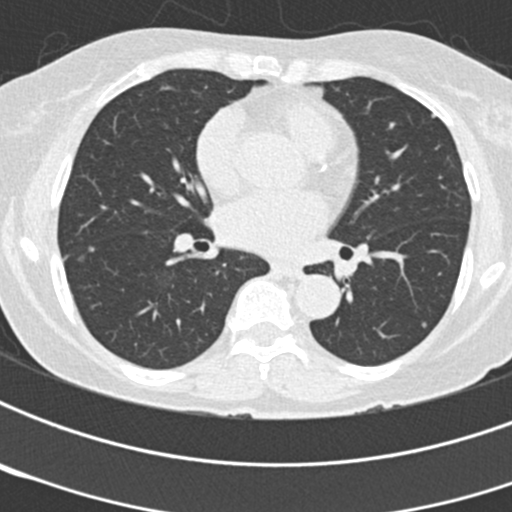
Chest CT, axial plane, 120 kVp, kernel B30f. Slice 88/171 from the bottom of the scan; thickness 2.00 mm; image width 280 mm.
Pulmonary nodule at left=76, top=254, right=86, bottom=261 (box = the union of the readers' outlines on this slice), outlined by all four readers; median longest diameter on this slice 3.4 mm (readers' outlines 3.1–6.7 mm). Median ratings and the readers' spread, for the whole nodule: median texture 4.5/5 (readers ranged 4/5 to 5/5 (solid)); margin 4.5/5 at the median of four readers, spread 4/5 to 5/5 (circumscribed); median sphericity 3.5/5 (readers ranged 3/5 (ovoid) to 5/5 (round)); calcification absent, all four readers agreeing; internal structure soft tissue, all four readers agreeing; median subtlety 4.5/5 (readers ranged 4–5); median malignancy likelihood 3/5 (readers ranged 2–4). Scale key (1–5): texture non-solid→solid, margin indistinct→circumscribed, sphericity linear→round, subtlety extremely subtle→obvious, malignancy likelihood highly unlikely→highly suspicious of cancer. Box edges are in pixels from the top-left corner of the image.